Axial chest CT slice 67 of 193 (counted from the lowest slice); tube voltage 120 kVp, convolution kernel B30f; slices 2.00 mm thick, image width 280 mm.
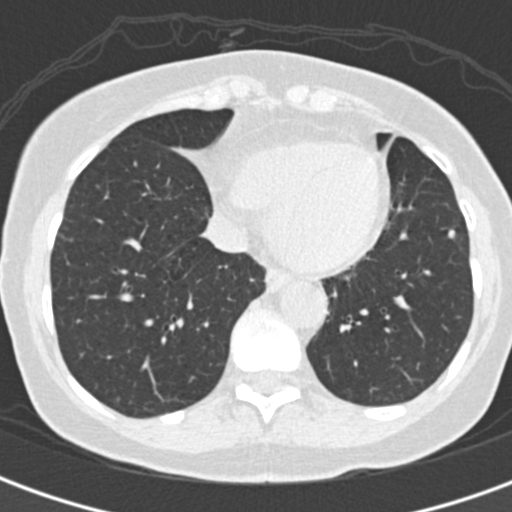
Pulmonary nodule at left=446, top=229, right=455, bottom=239 (box = the union of the readers' outlines on this slice), outlined by all four readers; longest diameter on this slice 5.2–5.9 mm across the four outlines. Ratings across the readers, for the whole nodule: texture from 4/5 to 5/5 (solid) across the four readers; margin from 4/5 to 5/5 (circumscribed) across the four readers; sphericity from 4/5 to 5/5 (round) across the four readers; calcification absent, all four readers agreeing; internal structure soft tissue, all four readers agreeing; subtlety from 3/5 to 4/5 across the four readers; malignancy likelihood rated between 2 and 3 out of 5 by the four readers. Scale key (1–5): texture non-solid→solid, margin indistinct→circumscribed, sphericity linear→round, subtlety extremely subtle→obvious, malignancy likelihood highly unlikely→highly suspicious of cancer. Box edges are in pixels from the top-left corner of the image.